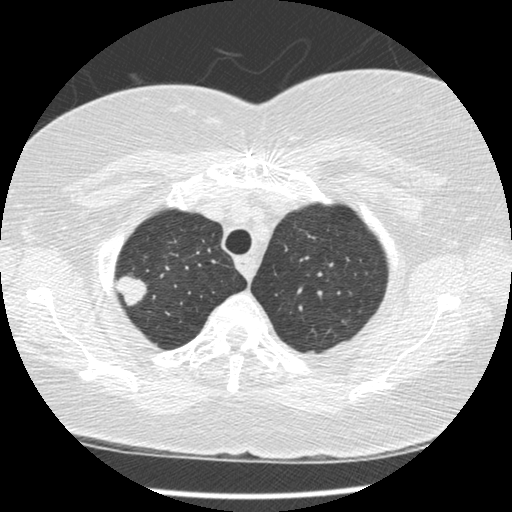
Axial slice 308 of 375 of a chest CT (slice 1 is the lowest), reconstructed with the STANDARD kernel at 120 kVp; 1.25 mm slice thickness and 320 mm image width.
Pulmonary nodule at left=113, top=273, right=148, bottom=307 (box = the union of the readers' outlines on this slice), outlined by all four readers; median longest diameter on this slice 21.8 mm (readers' outlines 19.9–22.8 mm). Ratings, median across the readers with their spread, for the whole nodule: median texture 5/5 (solid) (readers ranged 4/5 to 5/5 (solid)); median margin 4/5 (readers ranged 3/5 to 5/5 (circumscribed)); sphericity 3.5/5 at the median of four readers, spread 2/5 to 5/5 (round); calcification absent from all four readers; internal structure soft tissue, all four readers agreeing; subtlety 5/5, all four readers agreeing; malignancy likelihood 5/5 at the median of four readers, spread 3–5. Scale key (1–5): texture non-solid→solid, margin indistinct→circumscribed, sphericity linear→round, subtlety extremely subtle→obvious, malignancy likelihood highly unlikely→highly suspicious of cancer. Box edges are in pixels from the top-left corner of the image.